Axial chest CT slice 322 of 481 (counted from the lowest slice); tube voltage 120 kVp, convolution kernel STANDARD; slices 1.25 mm thick, image width 340 mm.
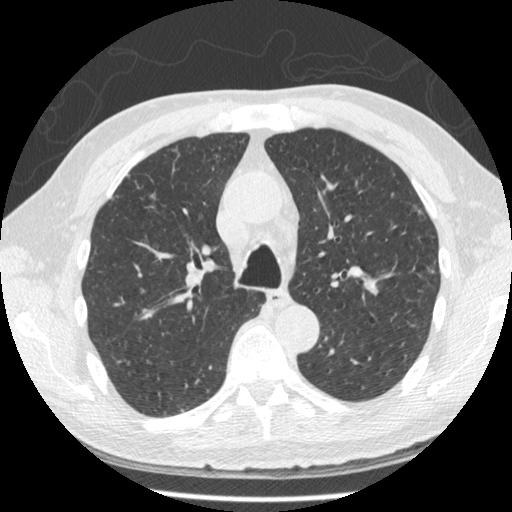
Two pulmonary nodules on this slice, listed from the image's left to its right. (1) Pulmonary nodule, outlined by two of the four readers. Box on this slice left=141, top=192, right=156, bottom=208, the union of the readers' outlines on this slice; median longest diameter on this slice 8.9 mm (readers' outlines 6.1–11.6 mm). Median ratings and the readers' spread, for the whole nodule: median texture 4/5 (readers ranged 3/5 (part-solid) to 5/5 (solid)); median margin 2.5/5 (readers ranged 1/5 (indistinct) to 4/5); sphericity 2/5 from both readers; calcification absent, both readers agreeing; internal structure soft tissue from both readers; median subtlety 3/5 (readers ranged 2–4); malignancy likelihood 2.5/5 at the median of two readers, spread 1–4. (2) Pulmonary nodule, outlined by one of the four readers. Box on this slice left=390, top=190, right=396, bottom=197, that reader's outline on this slice; longest diameter on this slice 5.2 mm. That reader's ratings, for the whole nodule: texture 5/5 (solid); margin 5/5 (circumscribed); sphericity 4/5; calcification absent; internal structure soft tissue; subtlety 4/5; malignancy likelihood 3/5. Scale key (1–5): texture non-solid→solid, margin indistinct→circumscribed, sphericity linear→round, subtlety extremely subtle→obvious, malignancy likelihood highly unlikely→highly suspicious of cancer. Box edges are in pixels from the top-left corner of the image.